Chest CT, axial plane, 120 kVp, kernel D. Slice 57/300 from the bottom of the scan; thickness 1.00 mm; image width 311 mm.
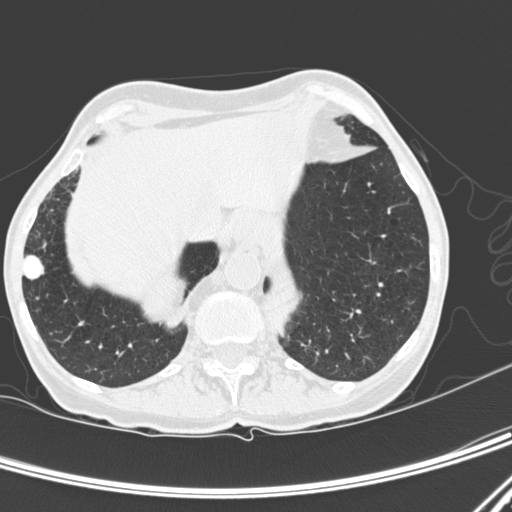
Pulmonary nodule at left=22, top=255, right=45, bottom=281 (box = the union of the readers' outlines on this slice), outlined by all four readers; median longest diameter on this slice 16.3 mm (readers' outlines 14.7–17.1 mm). Median ratings and the readers' spread, for the whole nodule: texture 5/5 (solid), all four readers agreeing; margin 5/5 (circumscribed), all four readers agreeing; median sphericity 4/5 (readers ranged 4/5 to 5/5 (round)); calcification: solid calcification (three), absent (one); internal structure soft tissue from all four readers; subtlety 5/5 from all four readers; malignancy likelihood 1/5 at the median of four readers, spread 1–4. Scale key (1–5): texture non-solid→solid, margin indistinct→circumscribed, sphericity linear→round, subtlety extremely subtle→obvious, malignancy likelihood highly unlikely→highly suspicious of cancer. Box edges are in pixels from the top-left corner of the image.